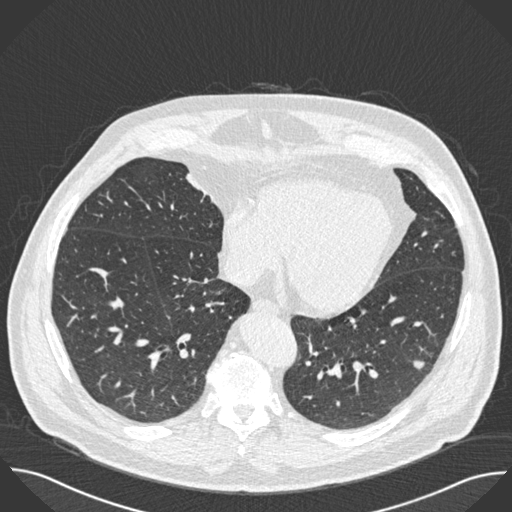
Chest CT, axial plane, 120 kVp, kernel B30f. Slice 207/493 from the bottom of the scan; thickness 0.75 mm; image width 390 mm.
Pulmonary nodule outlined by all four readers; box left=413, top=360, right=425, bottom=369 (the union of the readers' outlines on this slice); median longest diameter on this slice 8.8 mm (readers' outlines 8.7–9.3 mm). Ratings, median across the readers with their spread, for the whole nodule: texture 5/5 (solid), all four readers agreeing; median margin 4.5/5 (readers ranged 4/5 to 5/5 (circumscribed)); sphericity 3/5 (ovoid), all four readers agreeing; calcification: absent (three), solid calcification (one); internal structure soft tissue, all four readers agreeing; subtlety 4/5 at the median of four readers, spread 3–5; median malignancy likelihood 3/5 (readers ranged 2–3). Scale key (1–5): texture non-solid→solid, margin indistinct→circumscribed, sphericity linear→round, subtlety extremely subtle→obvious, malignancy likelihood highly unlikely→highly suspicious of cancer. Box edges are in pixels from the top-left corner of the image.